One axial slice (283 of 471, counting up from the lowest) of a chest CT acquired at 120 kVp with the STANDARD kernel; the image is 360 mm wide and the slice is 1.25 mm thick.
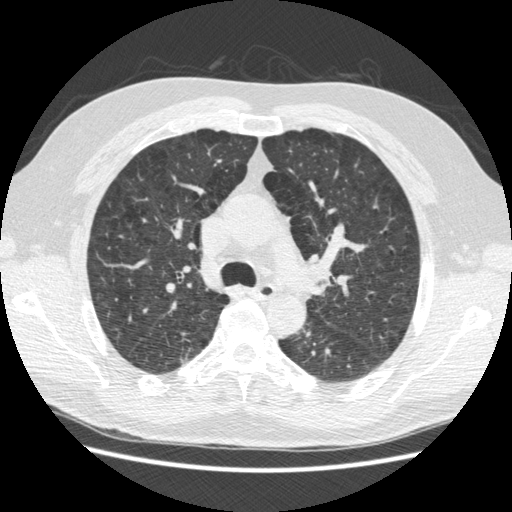
Pulmonary nodule outlined by one of the four readers; box left=182, top=359, right=186, bottom=363 (that reader's outline on this slice); longest diameter on this slice 4.0 mm. Ratings by that reader, for the whole nodule: texture 2/5; margin 1/5 (indistinct); sphericity 3/5 (ovoid); calcification absent; internal structure soft tissue; subtlety 2/5; malignancy likelihood 3/5. Scale key (1–5): texture non-solid→solid, margin indistinct→circumscribed, sphericity linear→round, subtlety extremely subtle→obvious, malignancy likelihood highly unlikely→highly suspicious of cancer. Box edges are in pixels from the top-left corner of the image.